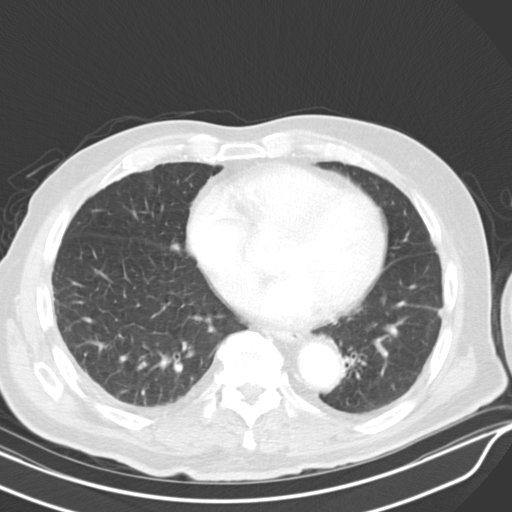
Axial chest CT slice 218 of 319 (counted from the lowest slice); 4.00 mm thick, image width 373 mm. Pulmonary nodule at left=171, top=243, right=180, bottom=251 (box = that reader's outline on this slice), outlined by one of the four readers; longest diameter on this slice 7.7 mm. That reader's ratings, for the whole nodule: texture 5/5 (solid); margin 2/5; sphericity 4/5; calcification absent; internal structure soft tissue; subtlety 5/5; malignancy likelihood 2/5. Scale key (1–5): texture non-solid→solid, margin indistinct→circumscribed, sphericity linear→round, subtlety extremely subtle→obvious, malignancy likelihood highly unlikely→highly suspicious of cancer. Box edges are in pixels from the top-left corner of the image.
Scan settings: 130 kVp, B30s reconstruction kernel.